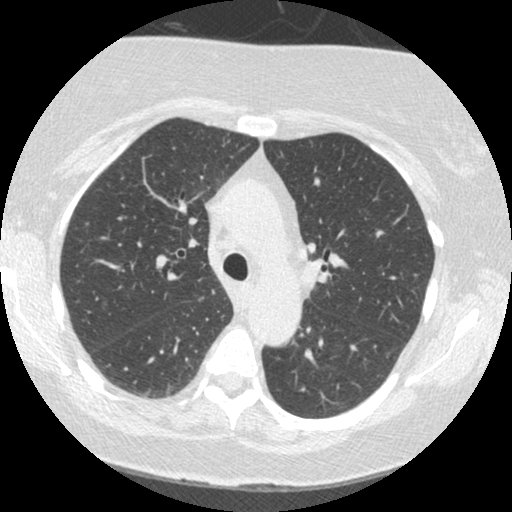
Chest CT, axial plane, 120 kVp, kernel STANDARD. Slice 233/372 from the bottom of the scan; thickness 1.25 mm; image width 300 mm.
Pulmonary nodule outlined by three of the four readers, one of them on this slice; box left=102, top=301, right=107, bottom=310 (the one reader's outline on this slice); longest diameter on this slice 6.0 mm. The readers' prevailing ratings and who disagreed, for the whole nodule: texture 4/5 by two of three readers; the rest gave 1/5 (non-solid) (one); most readers (two of three) put margin at 4/5, others 1/5 (indistinct) (one); most readers (two of three) put sphericity at 4/5, others 5/5 (round) (one); calcification absent, all three readers agreeing; internal structure soft tissue, all three readers agreeing; subtlety 4/5 by two of three readers; the rest gave 2/5 (one); malignancy likelihood 3/5 by two of three readers; the rest gave 4/5 (one). Scale key (1–5): texture non-solid→solid, margin indistinct→circumscribed, sphericity linear→round, subtlety extremely subtle→obvious, malignancy likelihood highly unlikely→highly suspicious of cancer. Box edges are in pixels from the top-left corner of the image.